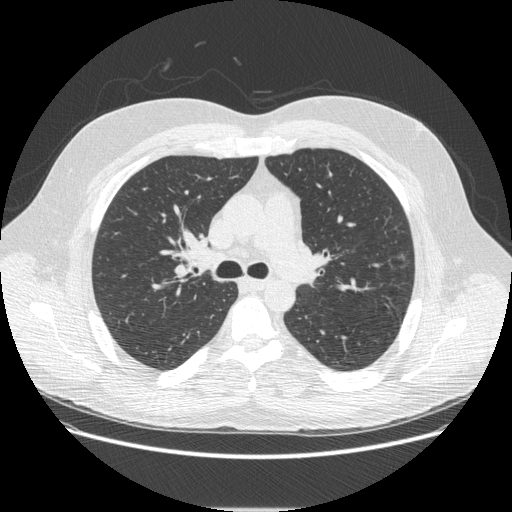
Chest CT, axial plane, 120 kVp, kernel STANDARD. Slice 309/497 from the bottom of the scan; thickness 1.25 mm; image width 390 mm.
Pulmonary nodule at left=387, top=252, right=409, bottom=271 (box = the union of the readers' outlines on this slice), outlined by all four readers; median longest diameter on this slice 16.3 mm (readers' outlines 15.9–16.9 mm). Median ratings and the readers' spread, for the whole nodule: median texture 1/5 (non-solid) (readers ranged 1/5 (non-solid) to 3/5 (part-solid)); median margin 3/5 (readers ranged 2/5 to 4/5); sphericity 4.5/5 at the median of four readers, spread 3/5 (ovoid) to 5/5 (round); calcification absent, all four readers agreeing; internal structure split among the readers: air (two), soft tissue (two); subtlety 4/5 at the median of four readers, spread 1–5; median malignancy likelihood 3/5 (readers ranged 1–5). Scale key (1–5): texture non-solid→solid, margin indistinct→circumscribed, sphericity linear→round, subtlety extremely subtle→obvious, malignancy likelihood highly unlikely→highly suspicious of cancer. Box edges are in pixels from the top-left corner of the image.